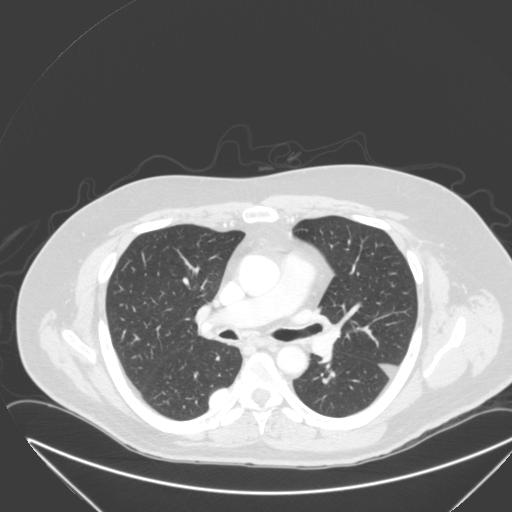
This is axial slice 189 of 315 (slice 1 is the lowest) of a chest CT; the image is 425 mm wide and the slice is 2.00 mm thick. Pulmonary nodule at left=209, top=388, right=230, bottom=408 (box = that reader's outline on this slice), outlined by one of the four readers; longest diameter on this slice 23.5 mm. That reader's ratings, for the whole nodule: texture 5/5 (solid); margin 4/5; sphericity 2/5; calcification absent; internal structure soft tissue; subtlety 5/5; malignancy likelihood 4/5. Scale key (1–5): texture non-solid→solid, margin indistinct→circumscribed, sphericity linear→round, subtlety extremely subtle→obvious, malignancy likelihood highly unlikely→highly suspicious of cancer. Box edges are in pixels from the top-left corner of the image.
Acquired at 120 kVp and reconstructed with the B kernel.